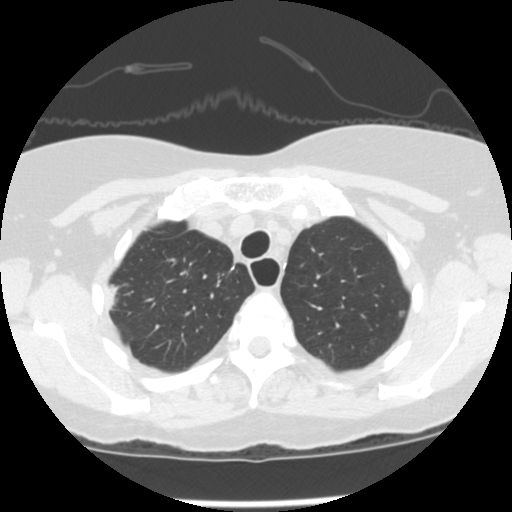
Axial slice 184 of 241 of a chest CT (slice 1 is the lowest), reconstructed with the STANDARD kernel at 120 kVp; 1.25 mm slice thickness and 312 mm image width.
Pulmonary nodule, outlined by three of the four readers. Box on this slice left=397, top=310, right=406, bottom=318, the union of the readers' outlines on this slice; the three outlines give a longest diameter on this slice between 4.6 and 6.1 mm. Ratings across the readers, for the whole nodule: texture from 2/5 to 5/5 (solid) across the three readers; margin from 2/5 to 5/5 (circumscribed) across the three readers; sphericity from 3/5 (ovoid) to 4/5 across the three readers; calcification absent from all three readers; internal structure soft tissue, all three readers agreeing; subtlety rated between 2 and 5 out of 5 by the three readers; malignancy likelihood 2–3/5 (the readers disagree). Scale key (1–5): texture non-solid→solid, margin indistinct→circumscribed, sphericity linear→round, subtlety extremely subtle→obvious, malignancy likelihood highly unlikely→highly suspicious of cancer. Box edges are in pixels from the top-left corner of the image.